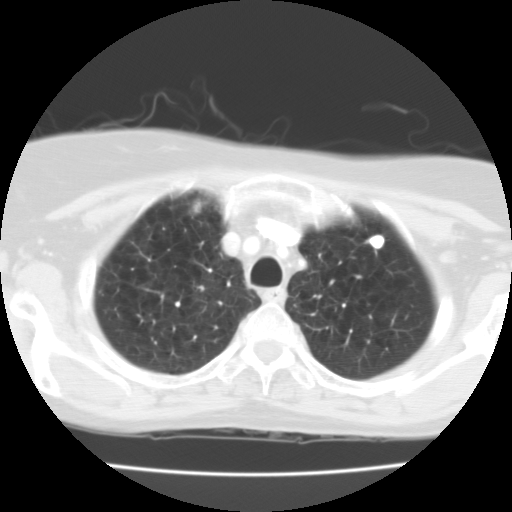
Chest CT, axial plane, 135 kVp, kernel FC01. Slice 87/109 from the bottom of the scan; thickness 3.00 mm; image width 314 mm.
Pulmonary nodule, outlined by all four readers. Box on this slice left=368, top=234, right=385, bottom=249, the union of the readers' outlines on this slice; median longest diameter on this slice 9.7 mm (readers' outlines 9.1–10.6 mm). Median ratings and the readers' spread, for the whole nodule: texture 5/5 (solid), all four readers agreeing; margin 5/5 (circumscribed), all four readers agreeing; sphericity 4.5/5 at the median of four readers, spread 4/5 to 5/5 (round); calcification: solid calcification (three), absent (one); internal structure soft tissue from all four readers; subtlety 5/5, all four readers agreeing; malignancy likelihood 1/5 at the median of four readers, spread 1–3. Scale key (1–5): texture non-solid→solid, margin indistinct→circumscribed, sphericity linear→round, subtlety extremely subtle→obvious, malignancy likelihood highly unlikely→highly suspicious of cancer. Box edges are in pixels from the top-left corner of the image.